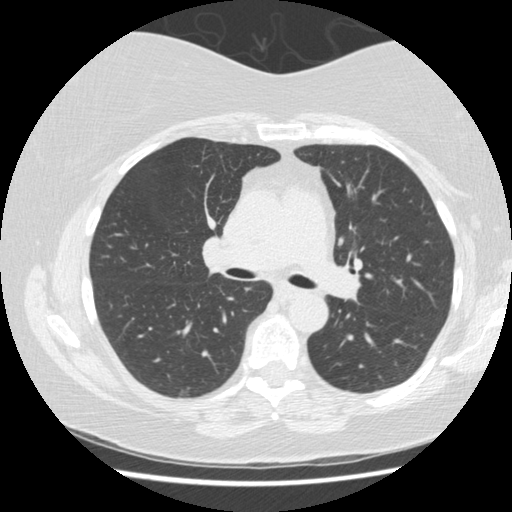
Chest CT, axial plane, 120 kVp, kernel STANDARD. Slice 81/140 from the bottom of the scan; thickness 2.50 mm; image width 340 mm.
None of the four readers outlined a nodule of 3 mm or more on this slice.